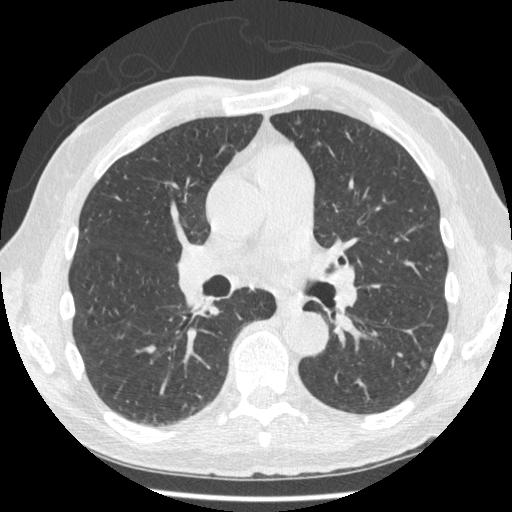
One axial slice (253 of 481, counting up from the lowest) of a chest CT acquired at 120 kVp with the STANDARD kernel; the image is 340 mm wide and the slice is 1.25 mm thick.
Pulmonary nodule outlined by one of the four readers; box left=421, top=359, right=428, bottom=369 (that reader's outline on this slice); longest diameter on this slice 7.7 mm. That reader's ratings, for the whole nodule: texture 4/5; margin 5/5 (circumscribed); sphericity 4/5; calcification absent; internal structure soft tissue; subtlety 3/5; malignancy likelihood 3/5. Scale key (1–5): texture non-solid→solid, margin indistinct→circumscribed, sphericity linear→round, subtlety extremely subtle→obvious, malignancy likelihood highly unlikely→highly suspicious of cancer. Box edges are in pixels from the top-left corner of the image.